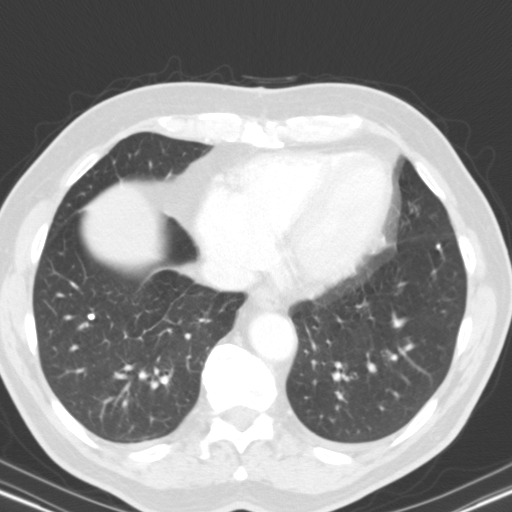
One axial slice (42 of 116, counting up from the lowest) of a chest CT acquired at 130 kVp with the B31s kernel; the image is 342 mm wide and the slice is 3.00 mm thick.
Pulmonary nodule outlined by two of the four readers; box left=87, top=313, right=95, bottom=320 (the union of the readers' outlines on this slice); longest diameter on this slice 5.4 mm on average over the two outlines (5.4 mm). Ratings, by the readers' most common answer with dissent counted, for the whole nodule: texture 5/5 (solid), both readers agreeing; margin 5/5 (circumscribed) from both readers; sphericity split among the readers: 4/5 (one), 5/5 (round) (one); calcification solid calcification from both readers; internal structure soft tissue from both readers; subtlety split among the readers: 4/5 (one), 5/5 (one); malignancy likelihood 1/5, both readers agreeing. Scale key (1–5): texture non-solid→solid, margin indistinct→circumscribed, sphericity linear→round, subtlety extremely subtle→obvious, malignancy likelihood highly unlikely→highly suspicious of cancer. Box edges are in pixels from the top-left corner of the image.